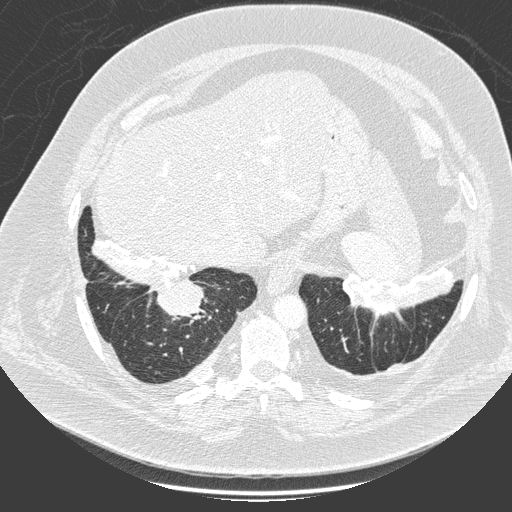
Slice 42/280 of a chest CT, counting up from the lowest; image width 410 mm, slice thickness 1.00 mm. Pulmonary nodule, outlined by one of the four readers. Box on this slice left=158, top=278, right=207, bottom=324, that reader's outline on this slice; longest diameter on this slice 41.2 mm. That reader's ratings, for the whole nodule: texture 5/5 (solid); margin 4/5; sphericity 5/5 (round); calcification non-central calcification; internal structure soft tissue; subtlety 5/5; malignancy likelihood 5/5. Scale key (1–5): texture non-solid→solid, margin indistinct→circumscribed, sphericity linear→round, subtlety extremely subtle→obvious, malignancy likelihood highly unlikely→highly suspicious of cancer. Box edges are in pixels from the top-left corner of the image.
Scan settings: 140 kVp, D reconstruction kernel.